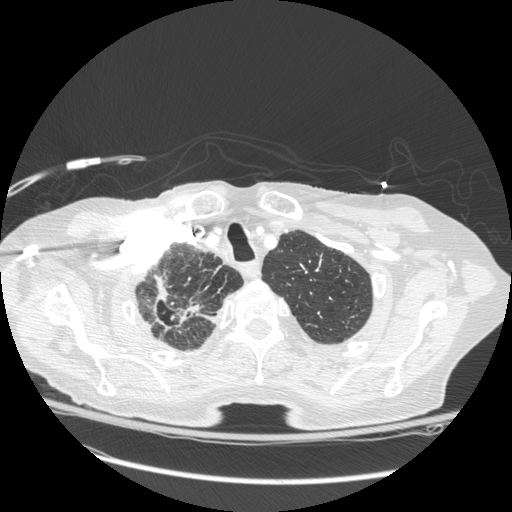
One axial slice (236 of 272, counting up from the lowest) of a chest CT acquired at 120 kVp with the STANDARD kernel; the image is 380 mm wide and the slice is 1.25 mm thick.
Pulmonary nodule outlined by all four readers, one of them on this slice; box left=155, top=274, right=216, bottom=336 (the one reader's outline on this slice); longest diameter on this slice 55.4 mm. Ratings across the readers, for the whole nodule: texture 5/5 (solid), all four readers agreeing; margin from 3/5 to 5/5 (circumscribed) across the four readers; sphericity from 3/5 (ovoid) to 4/5 across the four readers; calcification absent, all four readers agreeing; internal structure soft tissue from all four readers; subtlety 5/5 from all four readers; malignancy likelihood from 4/5 to 5/5 across the four readers. Scale key (1–5): texture non-solid→solid, margin indistinct→circumscribed, sphericity linear→round, subtlety extremely subtle→obvious, malignancy likelihood highly unlikely→highly suspicious of cancer. Box edges are in pixels from the top-left corner of the image.